Axial slice 91 of 477 of a chest CT (slice 1 is the lowest), reconstructed with the STANDARD kernel at 120 kVp; 1.25 mm slice thickness and 360 mm image width.
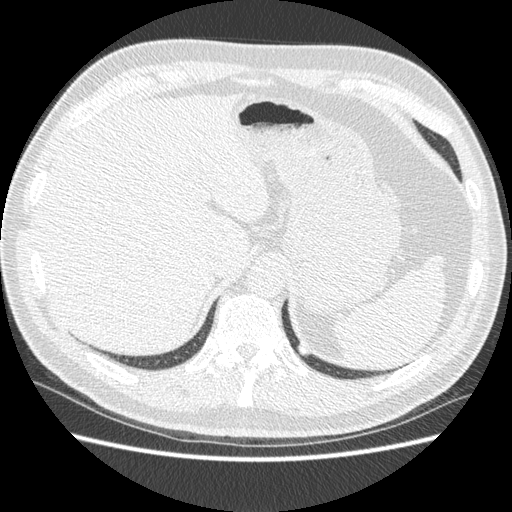
Pulmonary nodule at left=297, top=344, right=310, bottom=357 (box = the union of the readers' outlines on this slice), outlined by all four readers; longest diameter on this slice 10.0 mm on average over the four outlines (8.0–11.1 mm). The readers' prevailing ratings and who disagreed, for the whole nodule: texture 5/5 (solid) from all four readers; margin 4/5 by three of four readers; the rest gave 5/5 (circumscribed) (one); sphericity 3/5 (ovoid) by two of four readers; the rest gave 4/5 (one), 5/5 (round) (one); calcification split among the readers: solid calcification (one), non-central calcification (one), central calcification (one), absent (one); internal structure soft tissue, all four readers agreeing; subtlety split among the readers: 3/5 (two), 5/5 (two); malignancy likelihood split among the readers: 1/5 (two), 2/5 (two). Scale key (1–5): texture non-solid→solid, margin indistinct→circumscribed, sphericity linear→round, subtlety extremely subtle→obvious, malignancy likelihood highly unlikely→highly suspicious of cancer. Box edges are in pixels from the top-left corner of the image.